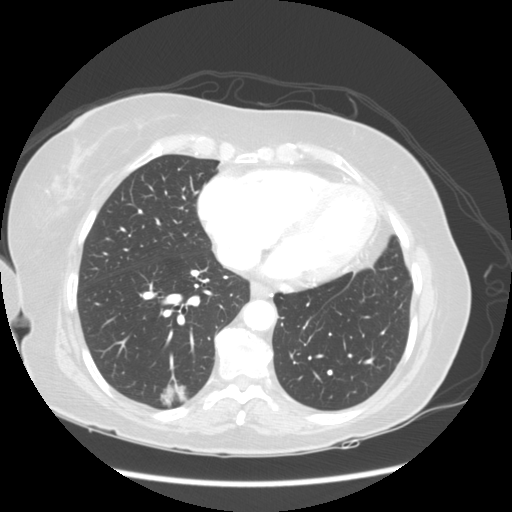
Axial slice 71 of 141 of a chest CT (slice 1 is the lowest), reconstructed with the STANDARD kernel at 120 kVp; 2.50 mm slice thickness and 360 mm image width.
Pulmonary nodule at left=159, top=383, right=189, bottom=408 (box = the union of the readers' outlines on this slice), outlined by all four readers; longest diameter on this slice 21.2 mm on average over the four outlines (19.6–23.0 mm). Ratings, by the readers' most common answer with dissent counted, for the whole nodule: texture 5/5 (solid), all four readers agreeing; margin 3/5 by two of four readers; the rest gave 2/5 (one), 4/5 (one); sphericity 4/5 by two of four readers; the rest gave 3/5 (ovoid) (one), 5/5 (round) (one); calcification absent, all four readers agreeing; internal structure soft tissue, all four readers agreeing; subtlety 5/5, all four readers agreeing; malignancy likelihood 5/5 from all four readers. Scale key (1–5): texture non-solid→solid, margin indistinct→circumscribed, sphericity linear→round, subtlety extremely subtle→obvious, malignancy likelihood highly unlikely→highly suspicious of cancer. Box edges are in pixels from the top-left corner of the image.